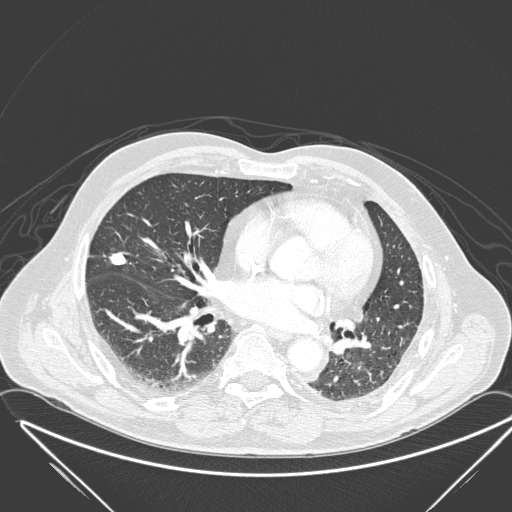
Axial chest CT slice 105 of 280 (counted from the lowest slice); tube voltage 120 kVp, convolution kernel D; slices 1.00 mm thick, image width 425 mm.
Pulmonary nodule outlined by all four readers; box left=108, top=251, right=127, bottom=266 (the union of the readers' outlines on this slice); longest diameter on this slice 14.5 mm on average over the four outlines (13.4–15.2 mm). The readers' prevailing ratings and who disagreed, for the whole nodule: texture 5/5 (solid) from all four readers; margin split among the readers: 4/5 (two), 5/5 (circumscribed) (two); sphericity split among the readers: 3/5 (ovoid) (two), 5/5 (round) (two); calcification split among the readers: absent (two), solid calcification (two); internal structure soft tissue, all four readers agreeing; subtlety 5/5 from all four readers; malignancy likelihood split among the readers: 1/5 (two), 5/5 (two). Scale key (1–5): texture non-solid→solid, margin indistinct→circumscribed, sphericity linear→round, subtlety extremely subtle→obvious, malignancy likelihood highly unlikely→highly suspicious of cancer. Box edges are in pixels from the top-left corner of the image.